One axial slice (340 of 445, counting up from the lowest) of a chest CT acquired at 120 kVp with the STANDARD kernel; the image is 330 mm wide and the slice is 1.25 mm thick.
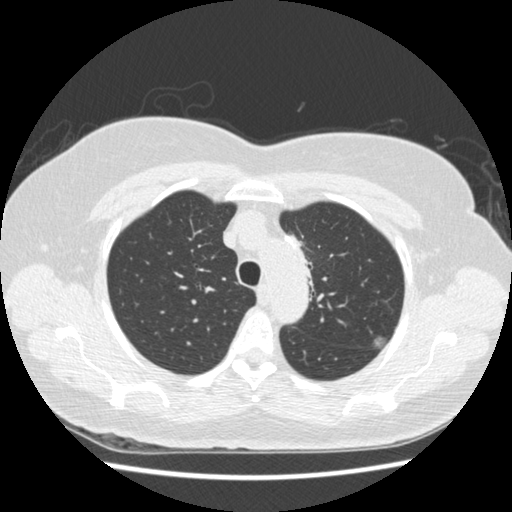
Pulmonary nodule at left=371, top=335, right=388, bottom=351 (box = the union of the readers' outlines on this slice), outlined by all four readers; longest diameter on this slice 10.3 mm on average over the four outlines (8.8–11.0 mm). The readers' prevailing ratings and who disagreed, for the whole nodule: texture 2/5 by two of four readers; the rest gave 1/5 (non-solid) (one), 4/5 (one); margin 4/5 by two of four readers; the rest gave 2/5 (one), 5/5 (circumscribed) (one); sphericity split among the readers: 3/5 (ovoid) (two), 5/5 (round) (two); calcification absent from all four readers; internal structure soft tissue from all four readers; most readers (three of four) put subtlety at 3/5, others 5/5 (one); malignancy likelihood 4/5 by two of four readers; the rest gave 2/5 (one), 5/5 (one). Scale key (1–5): texture non-solid→solid, margin indistinct→circumscribed, sphericity linear→round, subtlety extremely subtle→obvious, malignancy likelihood highly unlikely→highly suspicious of cancer. Box edges are in pixels from the top-left corner of the image.